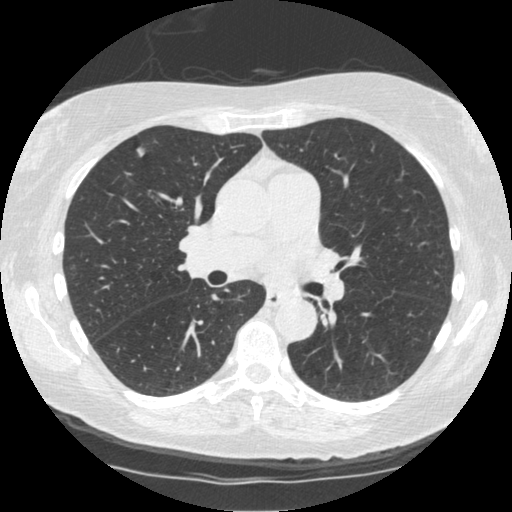
One axial slice (275 of 519, counting up from the lowest) of a chest CT acquired at 120 kVp with the STANDARD kernel; the image is 330 mm wide and the slice is 1.25 mm thick.
Pulmonary nodule at left=136, top=146, right=146, bottom=157 (box = the union of the readers' outlines on this slice), outlined by all four readers; longest diameter on this slice 7.4 mm on average over the four outlines (6.7–8.1 mm). The readers' prevailing ratings and who disagreed, for the whole nodule: texture 5/5 (solid), all four readers agreeing; margin split among the readers: 4/5 (two), 5/5 (circumscribed) (two); sphericity 3/5 (ovoid) by two of four readers; the rest gave 4/5 (one), 5/5 (round) (one); calcification absent from all four readers; internal structure soft tissue, all four readers agreeing; most readers (three of four) put subtlety at 5/5, others 4/5 (one); malignancy likelihood 3/5 by three of four readers; the rest gave 2/5 (one). Scale key (1–5): texture non-solid→solid, margin indistinct→circumscribed, sphericity linear→round, subtlety extremely subtle→obvious, malignancy likelihood highly unlikely→highly suspicious of cancer. Box edges are in pixels from the top-left corner of the image.